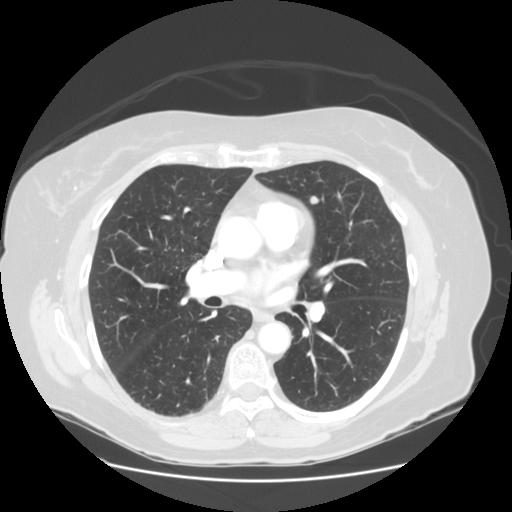
Slice 72/128 of a chest CT, counting up from the lowest; image width 380 mm, slice thickness 2.50 mm. Pulmonary nodule, outlined by all four readers. Box on this slice left=309, top=196, right=319, bottom=204, the union of the readers' outlines on this slice; longest diameter on this slice 7.2 mm on average over the four outlines (7.0–7.3 mm). The readers' prevailing ratings and who disagreed, for the whole nodule: most readers (three of four) put texture at 5/5 (solid), others 4/5 (one); margin split among the readers: 4/5 (two), 5/5 (circumscribed) (two); sphericity 5/5 (round) by two of four readers; the rest gave 3/5 (ovoid) (one), 4/5 (one); calcification absent, all four readers agreeing; internal structure soft tissue from all four readers; most readers (three of four) put subtlety at 4/5, others 3/5 (one); malignancy likelihood 3/5 by two of four readers; the rest gave 2/5 (one), 4/5 (one). Scale key (1–5): texture non-solid→solid, margin indistinct→circumscribed, sphericity linear→round, subtlety extremely subtle→obvious, malignancy likelihood highly unlikely→highly suspicious of cancer. Box edges are in pixels from the top-left corner of the image.
Scan settings: 120 kVp, STANDARD reconstruction kernel.